One axial slice (70 of 115, counting up from the lowest) of a chest CT acquired at 130 kVp with the B31s kernel; the image is 334 mm wide and the slice is 3.00 mm thick.
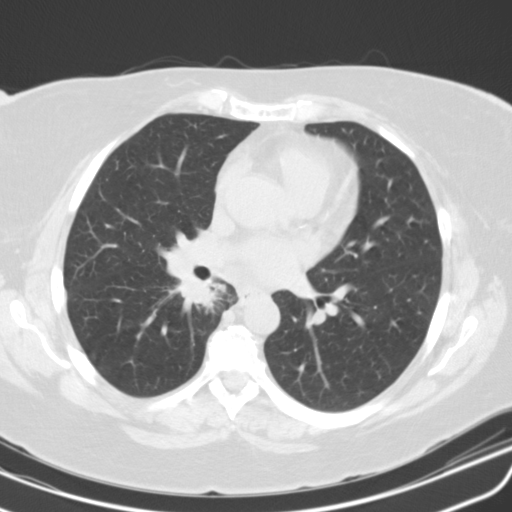
Pulmonary nodule outlined by three of the four readers; box left=182, top=277, right=222, bottom=312 (the union of the readers' outlines on this slice); the three outlines give a longest diameter on this slice between 16.7 and 29.5 mm. The readers' ratings, as ranges where they differ, for the whole nodule: texture from 4/5 to 5/5 (solid) across the three readers; margin from 2/5 to 4/5 across the three readers; sphericity from 2/5 to 5/5 (round) across the three readers; calcification absent, all three readers agreeing; internal structure soft tissue, all three readers agreeing; subtlety from 4/5 to 5/5 across the three readers; malignancy likelihood 4/5 from all three readers. Scale key (1–5): texture non-solid→solid, margin indistinct→circumscribed, sphericity linear→round, subtlety extremely subtle→obvious, malignancy likelihood highly unlikely→highly suspicious of cancer. Box edges are in pixels from the top-left corner of the image.